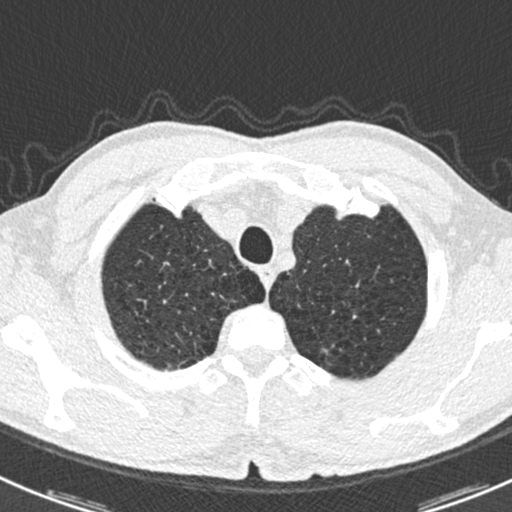
Axial chest CT slice 485 of 538 (counted from the lowest slice); tube voltage 120 kVp, convolution kernel B30f; slices 0.75 mm thick, image width 310 mm.
Pulmonary nodule outlined by one of the four readers; box left=321, top=348, right=328, bottom=353 (that reader's outline on this slice); longest diameter on this slice 4.9 mm. That reader's ratings, for the whole nodule: texture 2/5; margin 1/5 (indistinct); sphericity 2/5; calcification absent; internal structure soft tissue; subtlety 2/5; malignancy likelihood 4/5. Scale key (1–5): texture non-solid→solid, margin indistinct→circumscribed, sphericity linear→round, subtlety extremely subtle→obvious, malignancy likelihood highly unlikely→highly suspicious of cancer. Box edges are in pixels from the top-left corner of the image.